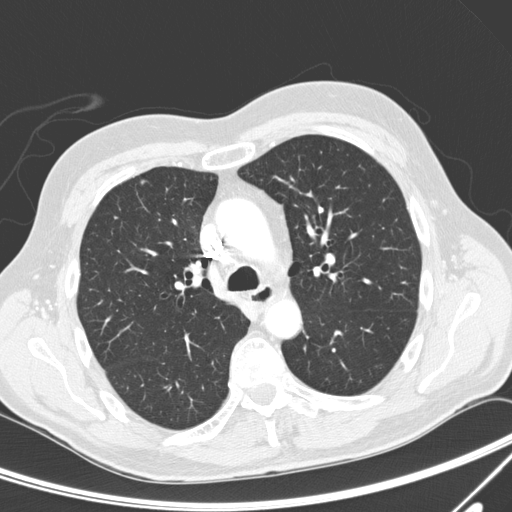
This is axial slice 182 of 300 (slice 1 is the lowest) of a chest CT; the image is 347 mm wide and the slice is 2.00 mm thick. Pulmonary nodule outlined by all four readers; box left=139, top=179, right=146, bottom=185 (the union of the readers' outlines on this slice); median longest diameter on this slice 4.4 mm (readers' outlines 3.6–4.9 mm). Median ratings and the readers' spread, for the whole nodule: texture 5/5 (solid), all four readers agreeing; median margin 5/5 (circumscribed) (readers ranged 4/5 to 5/5 (circumscribed)); median sphericity 4.5/5 (readers ranged 3/5 (ovoid) to 5/5 (round)); calcification: solid calcification (three), absent (one); internal structure soft tissue, all four readers agreeing; subtlety 5/5, all four readers agreeing; malignancy likelihood 1/5 at the median of four readers, spread 1–3. Scale key (1–5): texture non-solid→solid, margin indistinct→circumscribed, sphericity linear→round, subtlety extremely subtle→obvious, malignancy likelihood highly unlikely→highly suspicious of cancer. Box edges are in pixels from the top-left corner of the image.
Scan settings: 120 kVp, D reconstruction kernel.